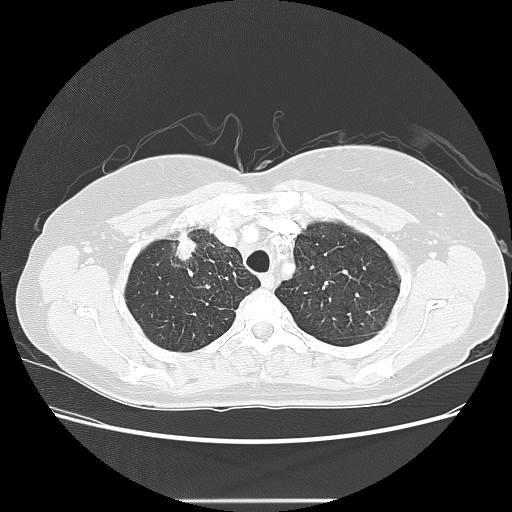
Slice 110/130 of a chest CT, counting up from the lowest; image width 360 mm, slice thickness 2.50 mm. Pulmonary nodule outlined by three of the four readers; box left=175, top=234, right=196, bottom=261 (the union of the readers' outlines on this slice); longest diameter on this slice 18.2 mm on average over the three outlines (17.6–18.8 mm). The readers' prevailing ratings and who disagreed, for the whole nodule: most readers (two of three) put texture at 5/5 (solid), others 4/5 (one); margin split among the readers: 3/5 (one), 4/5 (one), 5/5 (circumscribed) (one); sphericity split among the readers: 3/5 (ovoid) (one), 4/5 (one), 5/5 (round) (one); calcification absent, all three readers agreeing; internal structure soft tissue, all three readers agreeing; subtlety 5/5, all three readers agreeing; malignancy likelihood 5/5 by two of three readers; the rest gave 4/5 (one). Scale key (1–5): texture non-solid→solid, margin indistinct→circumscribed, sphericity linear→round, subtlety extremely subtle→obvious, malignancy likelihood highly unlikely→highly suspicious of cancer. Box edges are in pixels from the top-left corner of the image.
Tube voltage 120 kVp; convolution kernel LUNG.